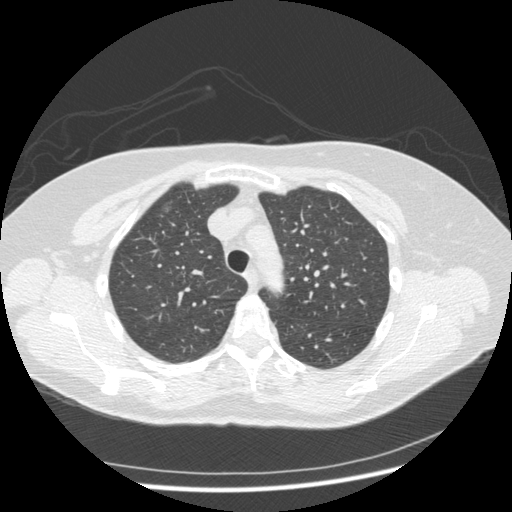
Chest CT, axial plane, 120 kVp, kernel STANDARD. Slice 330/436 from the bottom of the scan; thickness 1.25 mm; image width 360 mm.
Pulmonary nodule, outlined by all four readers. Box on this slice left=160, top=199, right=174, bottom=214, the union of the readers' outlines on this slice; longest diameter on this slice 10.2 mm on average over the four outlines (8.2–11.9 mm). The readers' prevailing ratings and who disagreed, for the whole nodule: texture 1/5 (non-solid) by three of four readers; the rest gave 3/5 (part-solid) (one); margin split among the readers: 1/5 (indistinct) (one), 2/5 (one), 3/5 (one), 4/5 (one); sphericity 3/5 (ovoid) by two of four readers; the rest gave 4/5 (one), 5/5 (round) (one); calcification absent from all four readers; internal structure soft tissue from all four readers; subtlety 1/5 by two of four readers; the rest gave 2/5 (one), 3/5 (one); most readers (three of four) put malignancy likelihood at 3/5, others 2/5 (one). Scale key (1–5): texture non-solid→solid, margin indistinct→circumscribed, sphericity linear→round, subtlety extremely subtle→obvious, malignancy likelihood highly unlikely→highly suspicious of cancer. Box edges are in pixels from the top-left corner of the image.